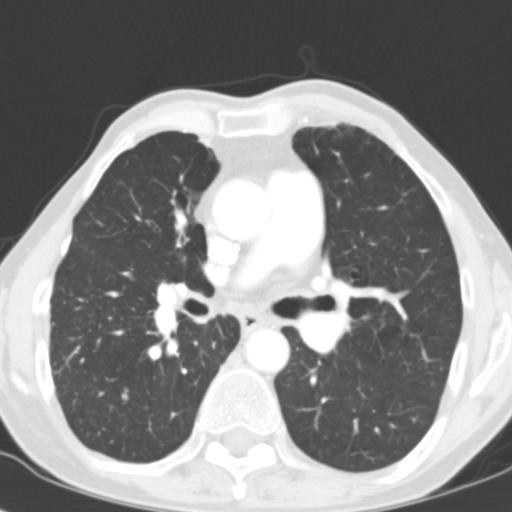
Axial slice 66 of 116 of a chest CT (slice 1 is the lowest), reconstructed with the B31f kernel at 120 kVp; 3.00 mm slice thickness and 280 mm image width.
Pulmonary nodule outlined by two of the four readers; box left=121, top=388, right=128, bottom=400 (the union of the readers' outlines on this slice); longest diameter on this slice 6.0 mm on average over the two outlines (5.7–6.2 mm). The readers' prevailing ratings and who disagreed, for the whole nodule: texture split among the readers: 3/5 (part-solid) (one), 5/5 (solid) (one); margin split among the readers: 2/5 (one), 5/5 (circumscribed) (one); sphericity split among the readers: 3/5 (ovoid) (one), 5/5 (round) (one); calcification absent from both readers; internal structure soft tissue, both readers agreeing; subtlety split among the readers: 3/5 (one), 5/5 (one); malignancy likelihood split among the readers: 3/5 (one), 4/5 (one). Scale key (1–5): texture non-solid→solid, margin indistinct→circumscribed, sphericity linear→round, subtlety extremely subtle→obvious, malignancy likelihood highly unlikely→highly suspicious of cancer. Box edges are in pixels from the top-left corner of the image.